Axial chest CT slice 37 of 133 (counted from the lowest slice); tube voltage 140 kVp, convolution kernel STANDARD; slices 2.50 mm thick, image width 400 mm.
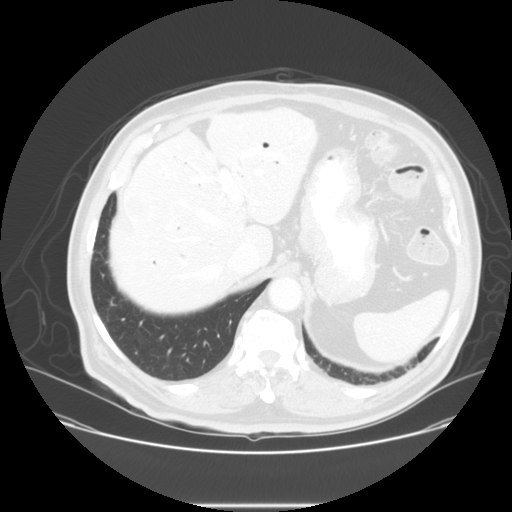
Pulmonary nodule at left=110, top=298, right=114, bottom=306 (box = the one reader's outline on this slice), outlined by all four readers, one of them on this slice; longest diameter on this slice 7.0 mm. Ratings, median across the readers with their spread, for the whole nodule: texture 5/5 (solid) from all four readers; margin 4/5 at the median of four readers, spread 4/5 to 5/5 (circumscribed); sphericity 3/5 (ovoid) at the median of four readers, spread 2/5 to 5/5 (round); calcification absent, all four readers agreeing; internal structure soft tissue, all four readers agreeing; median subtlety 3.5/5 (readers ranged 3–4); median malignancy likelihood 3/5 (readers ranged 2–3). Scale key (1–5): texture non-solid→solid, margin indistinct→circumscribed, sphericity linear→round, subtlety extremely subtle→obvious, malignancy likelihood highly unlikely→highly suspicious of cancer. Box edges are in pixels from the top-left corner of the image.